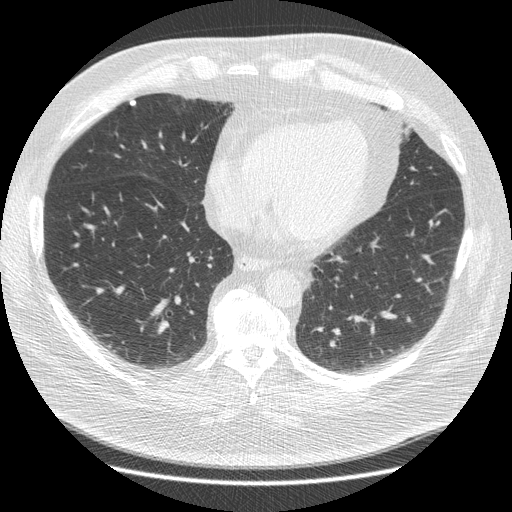
Axial chest CT slice 146 of 426 (counted from the lowest slice); tube voltage 120 kVp, convolution kernel STANDARD; slices 1.25 mm thick, image width 380 mm.
Pulmonary nodule at left=129, top=99, right=137, bottom=106 (box = the union of the readers' outlines on this slice), outlined by three of the four readers; median longest diameter on this slice 6.0 mm (readers' outlines 5.4–6.1 mm). Ratings, median across the readers with their spread, for the whole nodule: texture 5/5 (solid) from all three readers; margin 5/5 (circumscribed) from all three readers; median sphericity 3/5 (ovoid) (readers ranged 3/5 (ovoid) to 5/5 (round)); calcification: solid calcification (two), absent (one); internal structure soft tissue, all three readers agreeing; subtlety 4/5 at the median of three readers, spread 4–5; malignancy likelihood 1/5 at the median of three readers, spread 1–3. Scale key (1–5): texture non-solid→solid, margin indistinct→circumscribed, sphericity linear→round, subtlety extremely subtle→obvious, malignancy likelihood highly unlikely→highly suspicious of cancer. Box edges are in pixels from the top-left corner of the image.